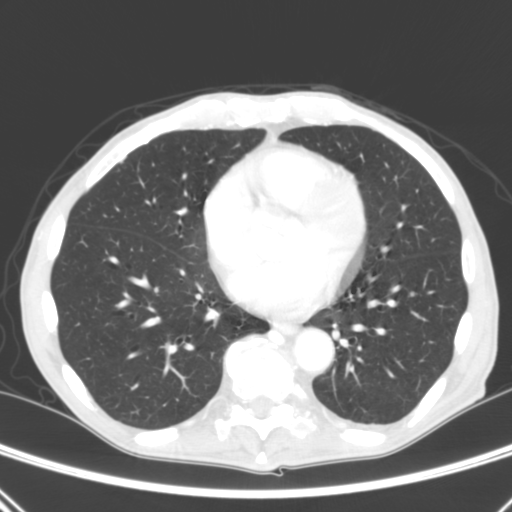
Slice 112/290 of a chest CT, counting up from the lowest; image width 327 mm, slice thickness 2.00 mm. Pulmonary nodule outlined by one of the four readers; box left=410, top=292, right=415, bottom=297 (that reader's outline on this slice); longest diameter on this slice 4.1 mm. That reader's ratings, for the whole nodule: texture 5/5 (solid); margin 5/5 (circumscribed); sphericity 5/5 (round); calcification absent; internal structure soft tissue; subtlety 5/5; malignancy likelihood 3/5. Scale key (1–5): texture non-solid→solid, margin indistinct→circumscribed, sphericity linear→round, subtlety extremely subtle→obvious, malignancy likelihood highly unlikely→highly suspicious of cancer. Box edges are in pixels from the top-left corner of the image.
Scan settings: 120 kVp, B reconstruction kernel.